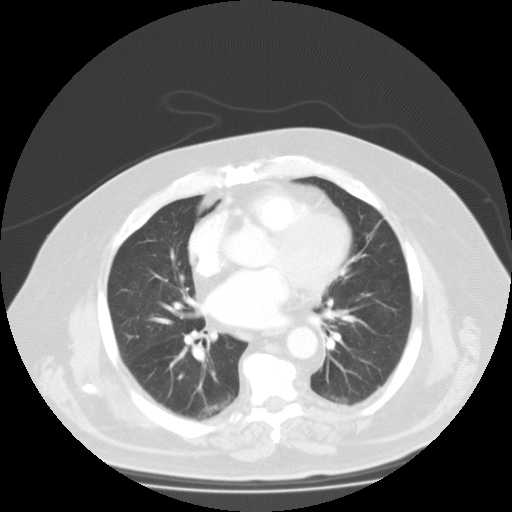
Axial slice 63 of 123 of a chest CT (slice 1 is the lowest), reconstructed with the FC01 kernel at 135 kVp; 3.00 mm slice thickness and 449 mm image width.
No nodule of 3 mm or larger was outlined by any of the four readers on this slice.